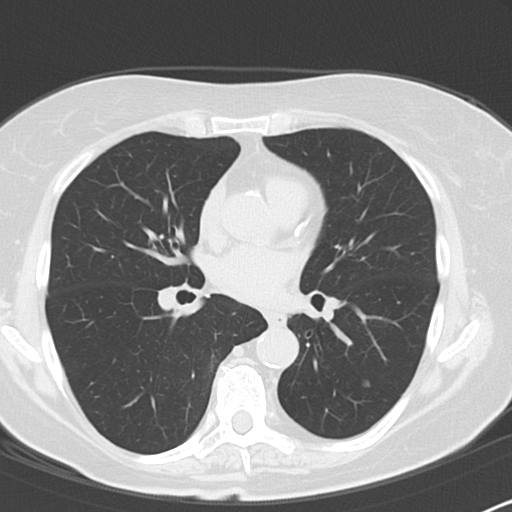
One axial slice (55 of 101, counting up from the lowest) of a chest CT acquired at 120 kVp with the B45f kernel; the image is 300 mm wide and the slice is 3.00 mm thick.
Pulmonary nodule outlined by three of the four readers; box left=361, top=379, right=370, bottom=387 (the union of the readers' outlines on this slice); median longest diameter on this slice 4.5 mm (readers' outlines 4.5–6.0 mm). Ratings, median across the readers with their spread, for the whole nodule: texture 5/5 (solid) from all three readers; margin 5/5 (circumscribed), all three readers agreeing; median sphericity 5/5 (round) (readers ranged 4/5 to 5/5 (round)); calcification absent, all three readers agreeing; internal structure soft tissue, all three readers agreeing; median subtlety 5/5 (readers ranged 4–5); malignancy likelihood 3/5 from all three readers. Scale key (1–5): texture non-solid→solid, margin indistinct→circumscribed, sphericity linear→round, subtlety extremely subtle→obvious, malignancy likelihood highly unlikely→highly suspicious of cancer. Box edges are in pixels from the top-left corner of the image.